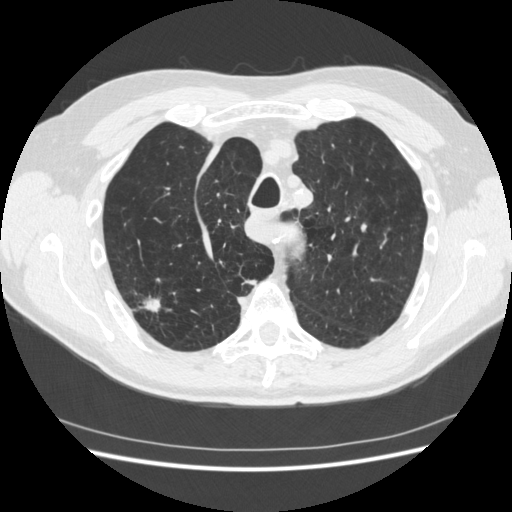
Axial chest CT slice 353 of 481 (counted from the lowest slice); 1.25 mm thick, image width 360 mm. Two pulmonary nodules are outlined on this slice; from the image's left to its right: (1) Pulmonary nodule at left=134, top=286, right=163, bottom=314 (box = the union of the readers' outlines on this slice), outlined by all four readers; median longest diameter on this slice 16.3 mm (readers' outlines 14.8–25.9 mm). Ratings, median across the readers with their spread, for the whole nodule: texture 5/5 (solid) at the median of four readers, spread 4/5 to 5/5 (solid); median margin 2.5/5 (readers ranged 1/5 (indistinct) to 4/5); median sphericity 3.5/5 (readers ranged 2/5 to 5/5 (round)); calcification absent from all four readers; internal structure soft tissue, all four readers agreeing; subtlety 5/5 from all four readers; median malignancy likelihood 5/5 (readers ranged 4–5). (2) Pulmonary nodule, outlined by three of the four readers. Box on this slice left=242, top=280, right=257, bottom=286, the union of the readers' outlines on this slice; longest diameter on this slice 9.3 mm on average over the three outlines (8.0–11.1 mm). The readers' prevailing ratings and who disagreed, for the whole nodule: texture 5/5 (solid), all three readers agreeing; margin 4/5 by two of three readers; the rest gave 1/5 (indistinct) (one); most readers (two of three) put sphericity at 3/5 (ovoid), others 2/5 (one); calcification absent from all three readers; internal structure soft tissue, all three readers agreeing; subtlety 5/5 by two of three readers; the rest gave 4/5 (one); most readers (two of three) put malignancy likelihood at 5/5, others 3/5 (one). Scale key (1–5): texture non-solid→solid, margin indistinct→circumscribed, sphericity linear→round, subtlety extremely subtle→obvious, malignancy likelihood highly unlikely→highly suspicious of cancer. Box edges are in pixels from the top-left corner of the image.
Scan settings: 120 kVp, STANDARD reconstruction kernel.